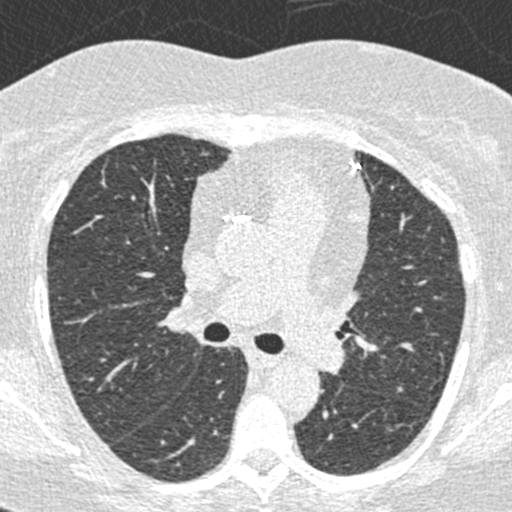
One axial slice (290 of 423, counting up from the lowest) of a chest CT acquired at 120 kVp with the B30f kernel; the image is 266 mm wide and the slice is 0.75 mm thick.
The readers outlined no nodule of 3 mm or more on this slice.